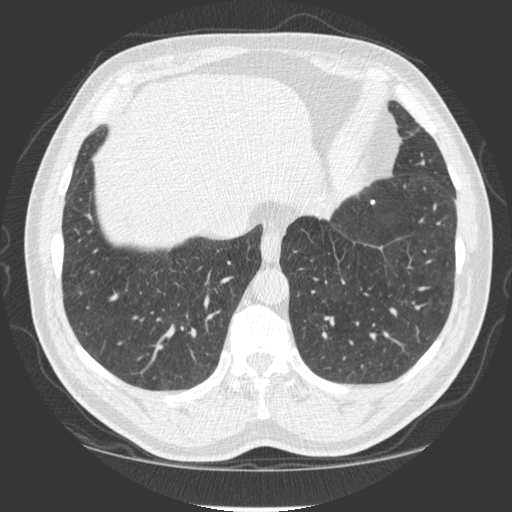
Axial slice 46 of 241 of a chest CT (slice 1 is the lowest), reconstructed with the STANDARD kernel at 120 kVp; 1.25 mm slice thickness and 350 mm image width.
Pulmonary nodule at left=371, top=200, right=375, bottom=205 (box = that reader's outline on this slice), outlined by one of the four readers; longest diameter on this slice 4.0 mm. Ratings by that reader, for the whole nodule: texture 5/5 (solid); margin 5/5 (circumscribed); sphericity 3/5 (ovoid); calcification solid calcification; internal structure soft tissue; subtlety 5/5; malignancy likelihood 1/5. Scale key (1–5): texture non-solid→solid, margin indistinct→circumscribed, sphericity linear→round, subtlety extremely subtle→obvious, malignancy likelihood highly unlikely→highly suspicious of cancer. Box edges are in pixels from the top-left corner of the image.